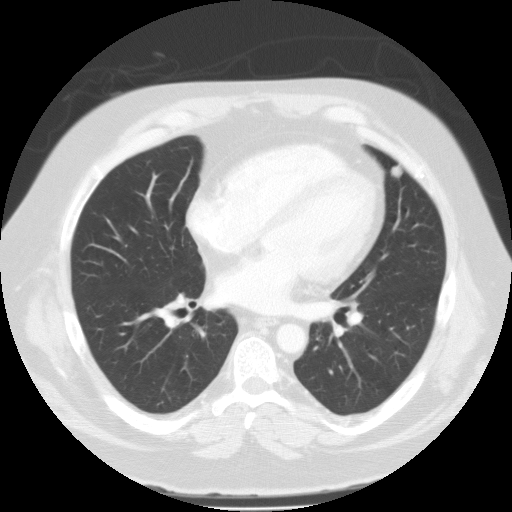
Axial slice 56 of 115 of a chest CT (slice 1 is the lowest), reconstructed with the FC01 kernel at 135 kVp; 3.00 mm slice thickness and 404 mm image width.
Pulmonary nodule outlined by all four readers; box left=390, top=164, right=403, bottom=180 (the union of the readers' outlines on this slice); median longest diameter on this slice 11.3 mm (readers' outlines 10.7–11.9 mm). Median ratings and the readers' spread, for the whole nodule: texture 5/5 (solid), all four readers agreeing; margin 5/5 (circumscribed), all four readers agreeing; sphericity 5/5 (round), all four readers agreeing; calcification absent, all four readers agreeing; internal structure soft tissue from all four readers; subtlety 5/5, all four readers agreeing; median malignancy likelihood 3.5/5 (readers ranged 2–4). Scale key (1–5): texture non-solid→solid, margin indistinct→circumscribed, sphericity linear→round, subtlety extremely subtle→obvious, malignancy likelihood highly unlikely→highly suspicious of cancer. Box edges are in pixels from the top-left corner of the image.